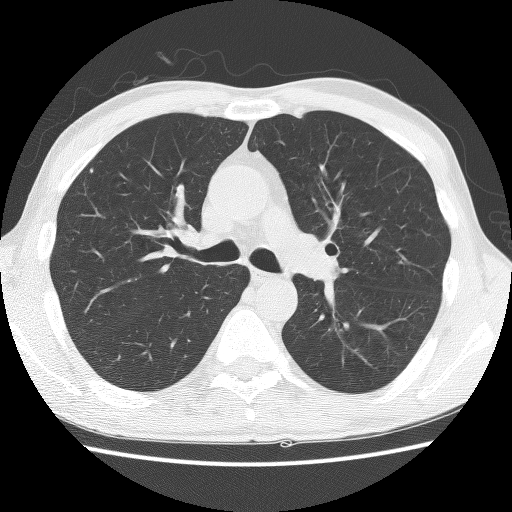
This is axial slice 82 of 136 (slice 1 is the lowest) of a chest CT; the image is 331 mm wide and the slice is 2.50 mm thick. Pulmonary nodule outlined by one of the four readers; box left=91, top=169, right=92, bottom=172 (that reader's outline on this slice); longest diameter on this slice 2.0 mm. That reader's ratings, for the whole nodule: texture 5/5 (solid); margin 5/5 (circumscribed); sphericity 3/5 (ovoid); calcification central calcification; internal structure soft tissue; subtlety 5/5; malignancy likelihood 1/5. Scale key (1–5): texture non-solid→solid, margin indistinct→circumscribed, sphericity linear→round, subtlety extremely subtle→obvious, malignancy likelihood highly unlikely→highly suspicious of cancer. Box edges are in pixels from the top-left corner of the image.
Scan settings: 140 kVp, BONE reconstruction kernel.